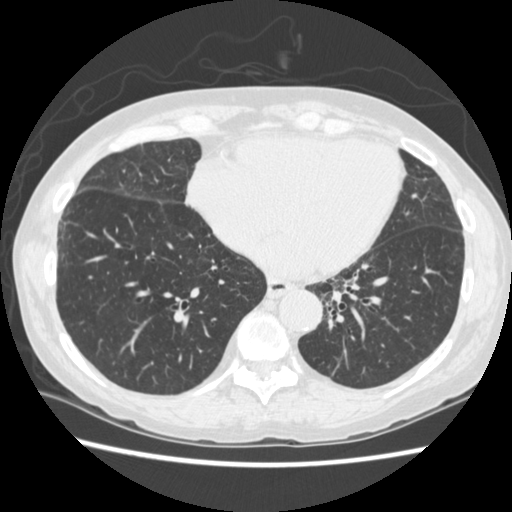
Axial chest CT slice 178 of 477 (counted from the lowest slice); 1.25 mm thick, image width 340 mm. None of the four readers outlined a nodule of 3 mm or more on this slice.
Scan settings: 120 kVp, STANDARD reconstruction kernel.